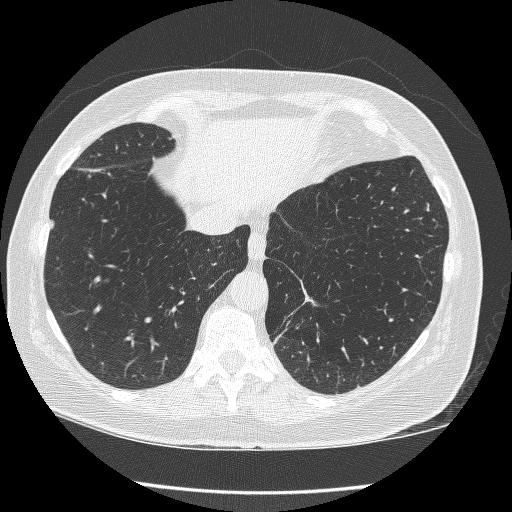
Slice 77/246 of a chest CT, counting up from the lowest; image width 316 mm, slice thickness 1.25 mm. Pulmonary nodule outlined by one of the four readers; box left=50, top=220, right=54, bottom=230 (that reader's outline on this slice); longest diameter on this slice 6.3 mm. That reader's ratings, for the whole nodule: texture 5/5 (solid); margin 5/5 (circumscribed); sphericity 2/5; calcification absent; internal structure soft tissue; subtlety 3/5; malignancy likelihood 2/5. Scale key (1–5): texture non-solid→solid, margin indistinct→circumscribed, sphericity linear→round, subtlety extremely subtle→obvious, malignancy likelihood highly unlikely→highly suspicious of cancer. Box edges are in pixels from the top-left corner of the image.
Tube voltage 120 kVp; convolution kernel BONE.